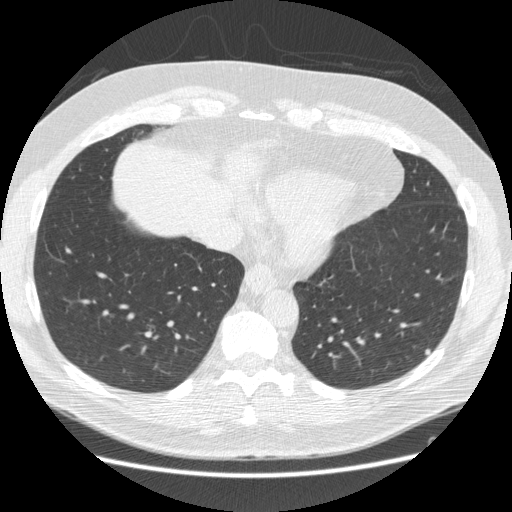
One axial slice (188 of 538, counting up from the lowest) of a chest CT acquired at 120 kVp with the STANDARD kernel; the image is 380 mm wide and the slice is 1.25 mm thick.
Pulmonary nodule at left=423, top=349, right=431, bottom=356 (box = the union of the readers' outlines on this slice), outlined by three of the four readers; median longest diameter on this slice 5.7 mm (readers' outlines 4.2–7.4 mm). Ratings, median across the readers with their spread, for the whole nodule: texture 5/5 (solid) at the median of three readers, spread 4/5 to 5/5 (solid); median margin 4/5 (readers ranged 1/5 (indistinct) to 5/5 (circumscribed)); sphericity 4/5 at the median of three readers, spread 3/5 (ovoid) to 5/5 (round); calcification absent from all three readers; internal structure soft tissue from all three readers; subtlety 3/5 at the median of three readers, spread 2–5; malignancy likelihood 3/5 at the median of three readers, spread 2–4. Scale key (1–5): texture non-solid→solid, margin indistinct→circumscribed, sphericity linear→round, subtlety extremely subtle→obvious, malignancy likelihood highly unlikely→highly suspicious of cancer. Box edges are in pixels from the top-left corner of the image.